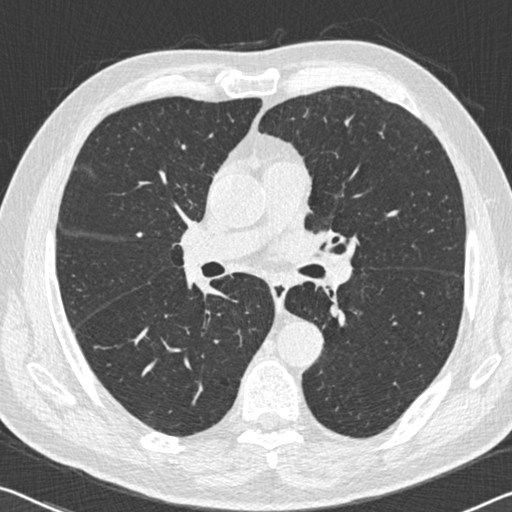
Slice 330/536 of a chest CT, counting up from the lowest; image width 336 mm, slice thickness 0.75 mm. Pulmonary nodule outlined by two of the four readers; box left=136, top=231, right=143, bottom=238 (the union of the readers' outlines on this slice); longest diameter on this slice 4.9 mm on average over the two outlines (4.7–5.0 mm). Ratings, by the readers' most common answer with dissent counted, for the whole nodule: texture 5/5 (solid), both readers agreeing; margin 5/5 (circumscribed), both readers agreeing; sphericity split among the readers: 4/5 (one), 5/5 (round) (one); calcification solid calcification from both readers; internal structure soft tissue from both readers; subtlety 5/5 from both readers; malignancy likelihood 1/5, both readers agreeing. Scale key (1–5): texture non-solid→solid, margin indistinct→circumscribed, sphericity linear→round, subtlety extremely subtle→obvious, malignancy likelihood highly unlikely→highly suspicious of cancer. Box edges are in pixels from the top-left corner of the image.
Tube voltage 120 kVp; convolution kernel B30f.